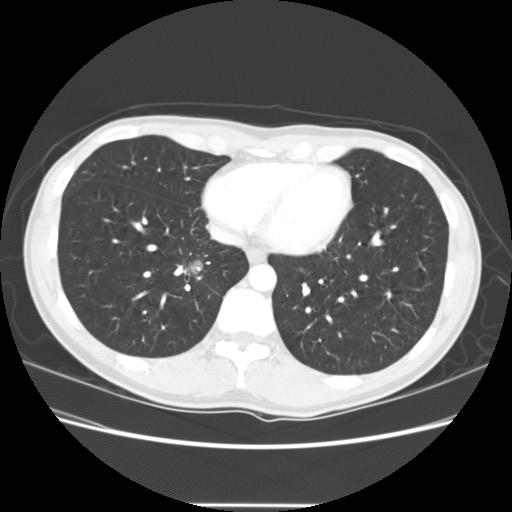
Axial slice 48 of 141 of a chest CT (slice 1 is the lowest), reconstructed with the STANDARD kernel at 120 kVp; 2.50 mm slice thickness and 360 mm image width.
Pulmonary nodule outlined four times (the source holds one more outline, not used), three of them on this slice; box left=185, top=259, right=204, bottom=275 (the union of the readers' outlines on this slice); median longest diameter on this slice 12.5 mm (readers' outlines 11.3–15.1 mm). Median ratings and the readers' spread, for the whole nodule: texture 5/5 (solid) from all four readers; margin 3/5 at the median of four readers, spread 1/5 (indistinct) to 3/5; median sphericity 3.5/5 (readers ranged 3/5 (ovoid) to 4/5); calcification absent, all four readers agreeing; internal structure split among the readers: air (two), soft tissue (two); subtlety 5/5, all four readers agreeing; malignancy likelihood 5/5, all four readers agreeing. Scale key (1–5): texture non-solid→solid, margin indistinct→circumscribed, sphericity linear→round, subtlety extremely subtle→obvious, malignancy likelihood highly unlikely→highly suspicious of cancer. Box edges are in pixels from the top-left corner of the image.